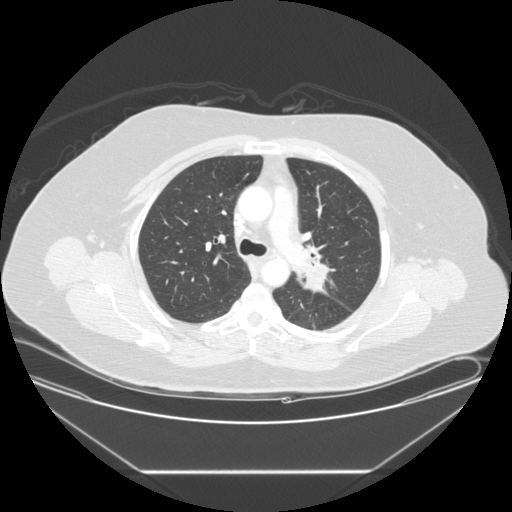
Chest CT, axial plane, 120 kVp, kernel STANDARD. Slice 159/225 from the bottom of the scan; thickness 1.25 mm; image width 424 mm.
Pulmonary nodule at left=305, top=261, right=328, bottom=293 (box = that reader's outline on this slice), outlined by one of the four readers; longest diameter on this slice 27.0 mm. That reader's ratings, for the whole nodule: texture 5/5 (solid); margin 2/5; sphericity 3/5 (ovoid); calcification absent; internal structure soft tissue; subtlety 5/5; malignancy likelihood 5/5. Scale key (1–5): texture non-solid→solid, margin indistinct→circumscribed, sphericity linear→round, subtlety extremely subtle→obvious, malignancy likelihood highly unlikely→highly suspicious of cancer. Box edges are in pixels from the top-left corner of the image.